Chest CT, axial plane, 120 kVp, kernel STANDARD. Slice 330/516 from the bottom of the scan; thickness 1.25 mm; image width 420 mm.
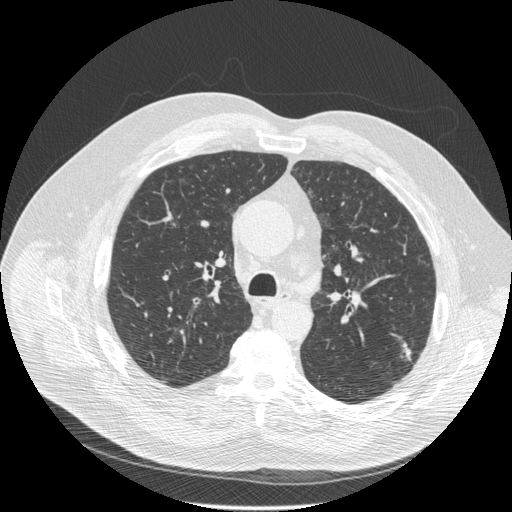
Pulmonary nodule at left=403, top=342, right=410, bottom=362 (box = the union of the readers' outlines on this slice), outlined by three of the four readers, two of them on this slice; longest diameter on this slice 7.8–16.9 mm across the two outlines. Ratings across the readers, for the whole nodule: texture from 3/5 (part-solid) to 5/5 (solid) across the three readers; margin from 3/5 to 4/5 across the three readers; sphericity 2/5, all three readers agreeing; calcification absent from all three readers; internal structure soft tissue, all three readers agreeing; subtlety 5/5, all three readers agreeing; malignancy likelihood 4/5 from all three readers. Scale key (1–5): texture non-solid→solid, margin indistinct→circumscribed, sphericity linear→round, subtlety extremely subtle→obvious, malignancy likelihood highly unlikely→highly suspicious of cancer. Box edges are in pixels from the top-left corner of the image.